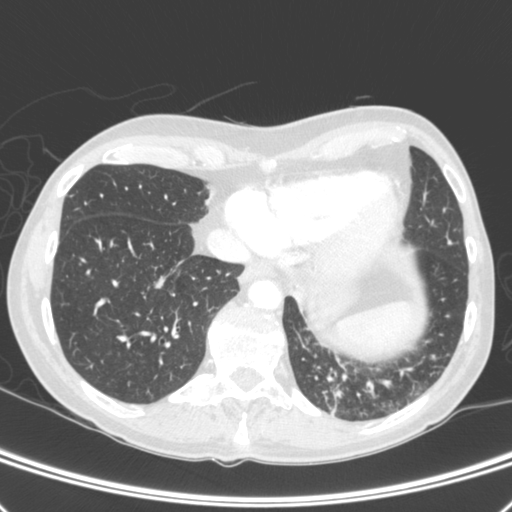
Axial chest CT slice 100 of 392 (counted from the lowest slice); tube voltage 120 kVp, convolution kernel C; slices 1.50 mm thick, image width 327 mm.
Pulmonary nodule outlined by three of the four readers; box left=153, top=277, right=166, bottom=289 (the union of the readers' outlines on this slice); median longest diameter on this slice 9.5 mm (readers' outlines 8.3–10.0 mm). Ratings, median across the readers with their spread, for the whole nodule: texture 5/5 (solid), all three readers agreeing; margin 5/5 (circumscribed) at the median of three readers, spread 3/5 to 5/5 (circumscribed); sphericity 3/5 (ovoid), all three readers agreeing; calcification absent, all three readers agreeing; internal structure soft tissue from all three readers; subtlety 4/5 at the median of three readers, spread 4–5; median malignancy likelihood 2/5 (readers ranged 2–4). Scale key (1–5): texture non-solid→solid, margin indistinct→circumscribed, sphericity linear→round, subtlety extremely subtle→obvious, malignancy likelihood highly unlikely→highly suspicious of cancer. Box edges are in pixels from the top-left corner of the image.